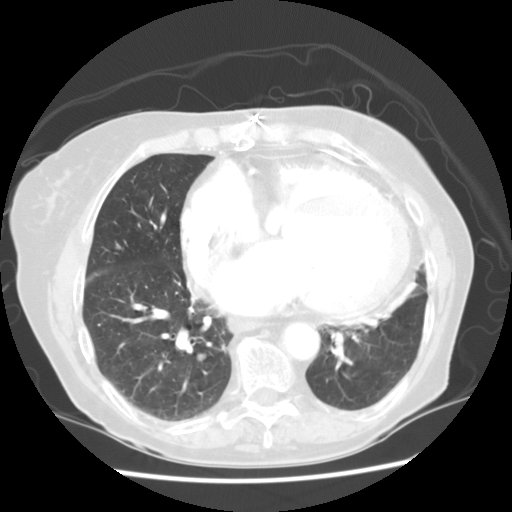
Chest CT, axial plane, 120 kVp, kernel STANDARD. Slice 58/125 from the bottom of the scan; thickness 2.50 mm; image width 340 mm.
Pulmonary nodule, outlined by all four readers. Box on this slice left=196, top=352, right=207, bottom=362, the union of the readers' outlines on this slice; the four outlines give a longest diameter on this slice between 5.7 and 8.7 mm. Ratings across the readers, for the whole nodule: texture 5/5 (solid), all four readers agreeing; margin from 4/5 to 5/5 (circumscribed) across the four readers; sphericity from 4/5 to 5/5 (round) across the four readers; calcification absent from all four readers; internal structure soft tissue from all four readers; subtlety rated between 2 and 5 out of 5 by the four readers; malignancy likelihood from 2/5 to 5/5 across the four readers. Scale key (1–5): texture non-solid→solid, margin indistinct→circumscribed, sphericity linear→round, subtlety extremely subtle→obvious, malignancy likelihood highly unlikely→highly suspicious of cancer. Box edges are in pixels from the top-left corner of the image.